One axial slice (107 of 214, counting up from the lowest) of a chest CT acquired at 120 kVp with the STANDARD kernel; the image is 450 mm wide and the slice is 1.25 mm thick.
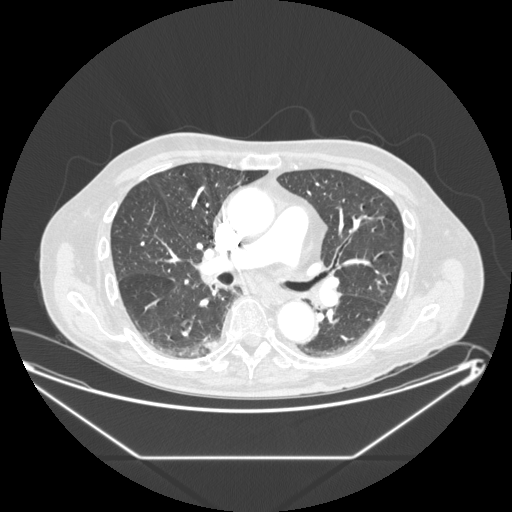
None of the four readers outlined a nodule of 3 mm or more on this slice.